Axial slice 260 of 506 of a chest CT (slice 1 is the lowest), reconstructed with the B30f kernel at 120 kVp; 0.75 mm slice thickness and 358 mm image width.
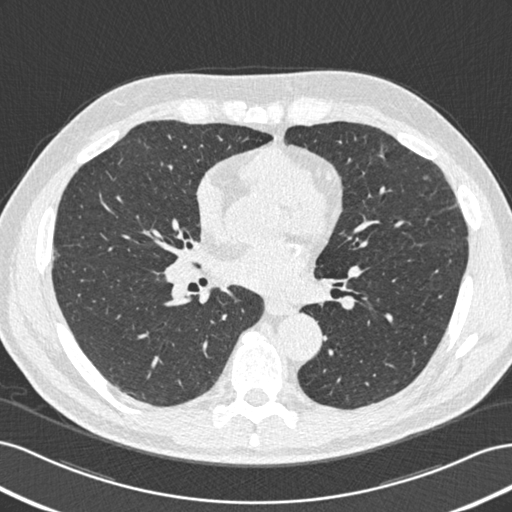
Pulmonary nodule, outlined by two of the four readers, one of them on this slice. Box on this slice left=379, top=151, right=384, bottom=156, the one reader's outline on this slice; longest diameter on this slice 3.8 mm. The readers' ratings, as ranges where they differ, for the whole nodule: texture 5/5 (solid) from both readers; margin from 3/5 to 5/5 (circumscribed) across the two readers; sphericity from 3/5 (ovoid) to 5/5 (round) across the two readers; calcification absent, both readers agreeing; internal structure soft tissue from both readers; subtlety 2–3/5 (the readers disagree); malignancy likelihood 2/5, both readers agreeing. Scale key (1–5): texture non-solid→solid, margin indistinct→circumscribed, sphericity linear→round, subtlety extremely subtle→obvious, malignancy likelihood highly unlikely→highly suspicious of cancer. Box edges are in pixels from the top-left corner of the image.